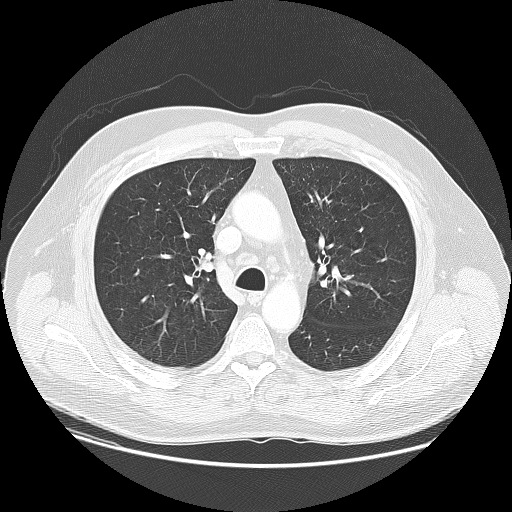
One axial slice (93 of 133, counting up from the lowest) of a chest CT acquired at 120 kVp with the LUNG kernel; the image is 420 mm wide and the slice is 2.50 mm thick.
No nodule 3 mm or larger was outlined here by any reader.